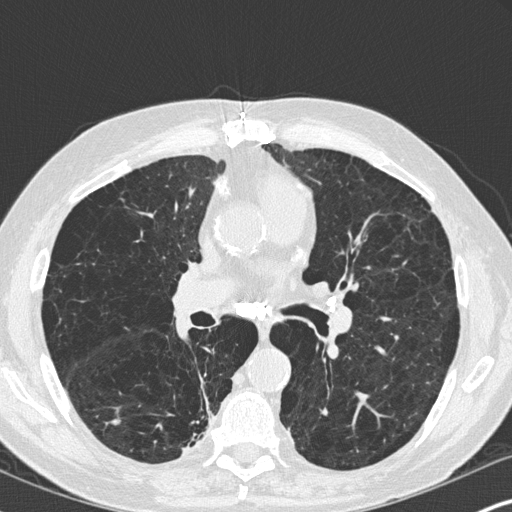
This is axial slice 179 of 347 (slice 1 is the lowest) of a chest CT; the image is 320 mm wide and the slice is 1.00 mm thick. Pulmonary nodule outlined by all four readers; box left=108, top=418, right=121, bottom=426 (the union of the readers' outlines on this slice); median longest diameter on this slice 6.9 mm (readers' outlines 5.9–8.2 mm). Ratings, median across the readers with their spread, for the whole nodule: texture 5/5 (solid) from all four readers; margin 5/5 (circumscribed) from all four readers; median sphericity 3.5/5 (readers ranged 3/5 (ovoid) to 4/5); calcification absent from all four readers; internal structure soft tissue, all four readers agreeing; median subtlety 4.5/5 (readers ranged 4–5); malignancy likelihood 3/5 from all four readers. Scale key (1–5): texture non-solid→solid, margin indistinct→circumscribed, sphericity linear→round, subtlety extremely subtle→obvious, malignancy likelihood highly unlikely→highly suspicious of cancer. Box edges are in pixels from the top-left corner of the image.
Scan settings: 120 kVp, B45f reconstruction kernel.